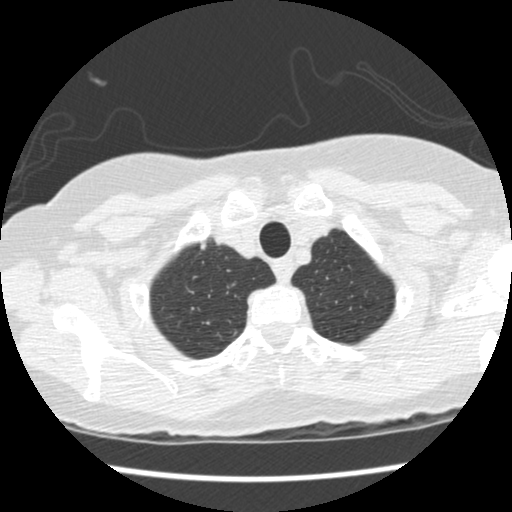
One axial slice (410 of 458, counting up from the lowest) of a chest CT acquired at 120 kVp with the STANDARD kernel; the image is 300 mm wide and the slice is 1.25 mm thick.
Pulmonary nodule outlined by all four readers; box left=200, top=241, right=206, bottom=250 (the union of the readers' outlines on this slice); median longest diameter on this slice 4.8 mm (readers' outlines 4.7–5.2 mm). Median ratings and the readers' spread, for the whole nodule: median texture 5/5 (solid) (readers ranged 4/5 to 5/5 (solid)); margin 4.5/5 at the median of four readers, spread 4/5 to 5/5 (circumscribed); sphericity 3.5/5 at the median of four readers, spread 3/5 (ovoid) to 5/5 (round); calcification absent from all four readers; internal structure soft tissue, all four readers agreeing; subtlety 4.5/5 at the median of four readers, spread 4–5; median malignancy likelihood 3.5/5 (readers ranged 2–4). Scale key (1–5): texture non-solid→solid, margin indistinct→circumscribed, sphericity linear→round, subtlety extremely subtle→obvious, malignancy likelihood highly unlikely→highly suspicious of cancer. Box edges are in pixels from the top-left corner of the image.